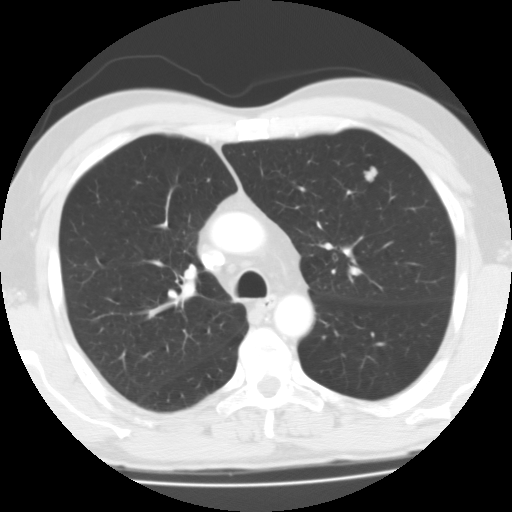
Axial chest CT slice 92 of 127 (counted from the lowest slice); 3.00 mm thick, image width 347 mm. Pulmonary nodule at left=363, top=165, right=379, bottom=183 (box = the union of the readers' outlines on this slice), outlined by all four readers; median longest diameter on this slice 12.2 mm (readers' outlines 11.2–12.6 mm). Median ratings and the readers' spread, for the whole nodule: texture 5/5 (solid) from all four readers; margin 4/5 at the median of four readers, spread 4/5 to 5/5 (circumscribed); sphericity 4/5 at the median of four readers, spread 3/5 (ovoid) to 5/5 (round); calcification absent from all four readers; internal structure soft tissue, all four readers agreeing; subtlety 5/5, all four readers agreeing; median malignancy likelihood 4/5 (readers ranged 3–5). Scale key (1–5): texture non-solid→solid, margin indistinct→circumscribed, sphericity linear→round, subtlety extremely subtle→obvious, malignancy likelihood highly unlikely→highly suspicious of cancer. Box edges are in pixels from the top-left corner of the image.
Scan settings: 135 kVp, FC01 reconstruction kernel.